Axial slice 193 of 297 of a chest CT (slice 1 is the lowest), reconstructed with the STANDARD kernel at 120 kVp; 1.25 mm slice thickness and 486 mm image width.
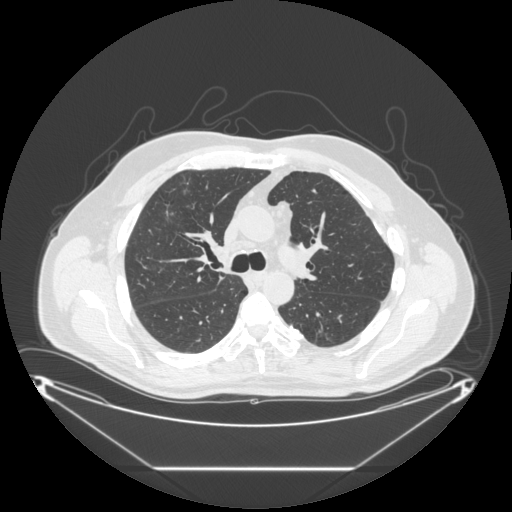
Pulmonary nodule, outlined by three of the four readers, one of them on this slice. Box on this slice left=165, top=210, right=174, bottom=222, the one reader's outline on this slice; longest diameter on this slice 11.5 mm. Ratings across the readers, for the whole nodule: texture from 1/5 (non-solid) to 5/5 (solid) across the three readers; margin from 2/5 to 4/5 across the three readers; sphericity from 3/5 (ovoid) to 5/5 (round) across the three readers; calcification absent from all three readers; internal structure soft tissue, all three readers agreeing; subtlety 1–5/5 (the readers disagree); malignancy likelihood from 2/5 to 5/5 across the three readers. Scale key (1–5): texture non-solid→solid, margin indistinct→circumscribed, sphericity linear→round, subtlety extremely subtle→obvious, malignancy likelihood highly unlikely→highly suspicious of cancer. Box edges are in pixels from the top-left corner of the image.